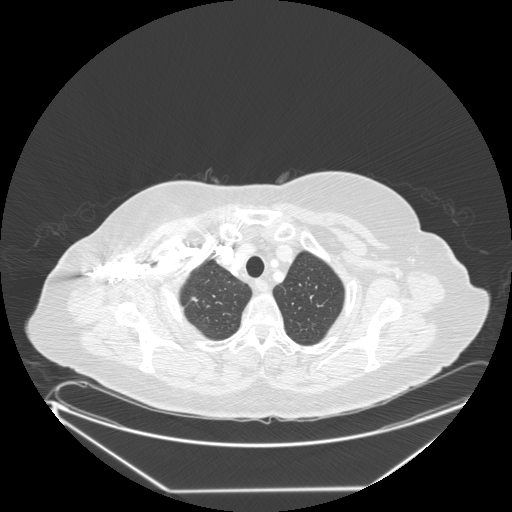
Chest CT, axial plane, 120 kVp, kernel STANDARD. Slice 226/265 from the bottom of the scan; thickness 1.25 mm; image width 483 mm.
Pulmonary nodule outlined by one of the four readers; box left=191, top=297, right=198, bottom=302 (that reader's outline on this slice); longest diameter on this slice 7.2 mm. That reader's ratings, for the whole nodule: texture 5/5 (solid); margin 3/5; sphericity 2/5; calcification absent; internal structure soft tissue; subtlety 2/5; malignancy likelihood 2/5. Scale key (1–5): texture non-solid→solid, margin indistinct→circumscribed, sphericity linear→round, subtlety extremely subtle→obvious, malignancy likelihood highly unlikely→highly suspicious of cancer. Box edges are in pixels from the top-left corner of the image.